Axial chest CT slice 177 of 238 (counted from the lowest slice); tube voltage 120 kVp, convolution kernel STANDARD; slices 1.25 mm thick, image width 380 mm.
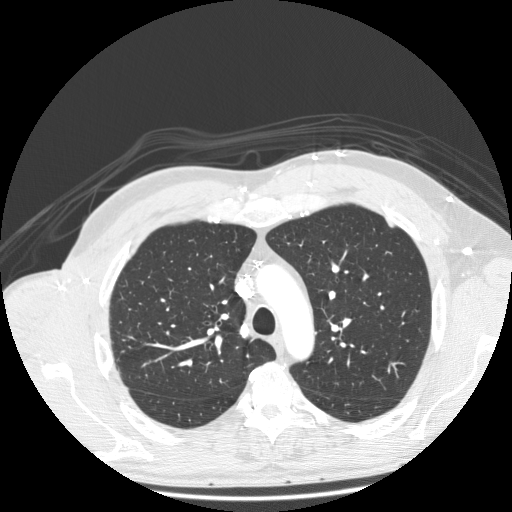
Pulmonary nodule at left=386, top=218, right=394, bottom=227 (box = that reader's outline on this slice), outlined by one of the four readers; longest diameter on this slice 8.5 mm. That reader's ratings, for the whole nodule: texture 5/5 (solid); margin 5/5 (circumscribed); sphericity 2/5; calcification absent; internal structure soft tissue; subtlety 4/5; malignancy likelihood 1/5. Scale key (1–5): texture non-solid→solid, margin indistinct→circumscribed, sphericity linear→round, subtlety extremely subtle→obvious, malignancy likelihood highly unlikely→highly suspicious of cancer. Box edges are in pixels from the top-left corner of the image.